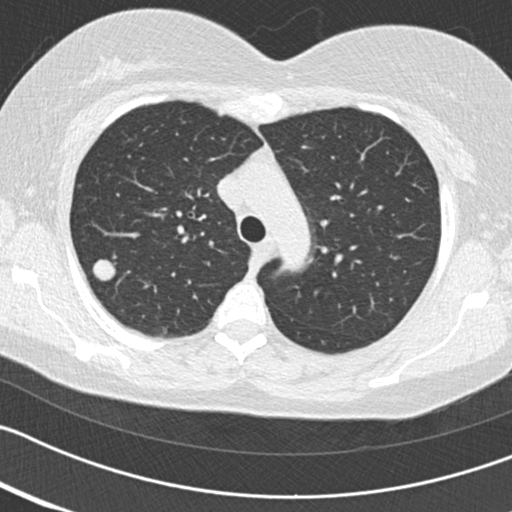
Axial chest CT slice 119 of 161 (counted from the lowest slice); 2.00 mm thick, image width 300 mm. Pulmonary nodule, outlined by all four readers. Box on this slice left=92, top=259, right=116, bottom=282, the union of the readers' outlines on this slice; longest diameter on this slice 14.4 mm on average over the four outlines (12.7–16.0 mm). Ratings, by the readers' most common answer with dissent counted, for the whole nodule: texture 5/5 (solid) by three of four readers; the rest gave 4/5 (one); margin 5/5 (circumscribed) by three of four readers; the rest gave 4/5 (one); sphericity 5/5 (round) from all four readers; calcification split among the readers: central calcification (two), absent (two); internal structure soft tissue from all four readers; subtlety 5/5, all four readers agreeing; malignancy likelihood split among the readers: 1/5 (two), 3/5 (two). Scale key (1–5): texture non-solid→solid, margin indistinct→circumscribed, sphericity linear→round, subtlety extremely subtle→obvious, malignancy likelihood highly unlikely→highly suspicious of cancer. Box edges are in pixels from the top-left corner of the image.
Acquired at 120 kVp and reconstructed with the B30f kernel.